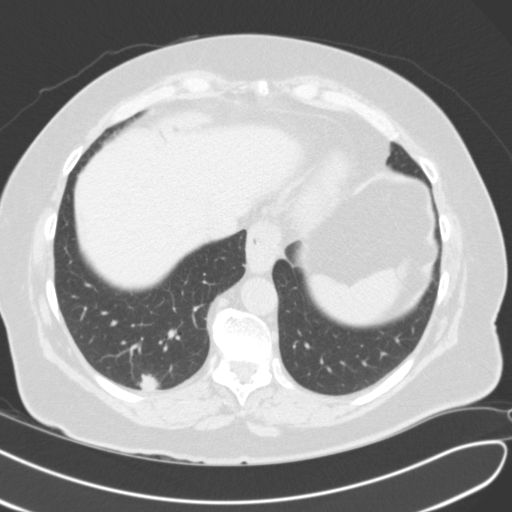
Chest CT, axial plane, 120 kVp, kernel B31f. Slice 35/106 from the bottom of the scan; thickness 3.00 mm; image width 361 mm.
Pulmonary nodule outlined by all four readers; box left=137, top=374, right=160, bottom=391 (the union of the readers' outlines on this slice); median longest diameter on this slice 14.2 mm (readers' outlines 12.3–16.3 mm). Median ratings and the readers' spread, for the whole nodule: texture 5/5 (solid) at the median of four readers, spread 4/5 to 5/5 (solid); median margin 4/5 (readers ranged 3/5 to 5/5 (circumscribed)); sphericity 5/5 (round) at the median of four readers, spread 4/5 to 5/5 (round); calcification absent, all four readers agreeing; internal structure: soft tissue (three), air (one); subtlety 5/5 at the median of four readers, spread 4–5; median malignancy likelihood 3/5 (readers ranged 1–5). Scale key (1–5): texture non-solid→solid, margin indistinct→circumscribed, sphericity linear→round, subtlety extremely subtle→obvious, malignancy likelihood highly unlikely→highly suspicious of cancer. Box edges are in pixels from the top-left corner of the image.